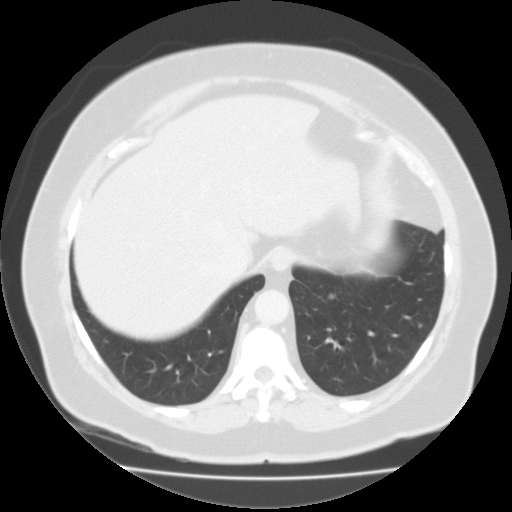
One axial slice (35 of 113, counting up from the lowest) of a chest CT acquired at 135 kVp with the FC01 kernel; the image is 384 mm wide and the slice is 3.00 mm thick.
Pulmonary nodule at left=326, top=293, right=335, bottom=300 (box = the union of the readers' outlines on this slice), outlined by all four readers; longest diameter on this slice 4.0–7.1 mm across the four outlines. Ratings across the readers, for the whole nodule: texture from 4/5 to 5/5 (solid) across the four readers; margin from 4/5 to 5/5 (circumscribed) across the four readers; sphericity from 4/5 to 5/5 (round) across the four readers; calcification absent from all four readers; internal structure soft tissue from all four readers; subtlety rated between 3 and 5 out of 5 by the four readers; malignancy likelihood rated between 2 and 3 out of 5 by the four readers. Scale key (1–5): texture non-solid→solid, margin indistinct→circumscribed, sphericity linear→round, subtlety extremely subtle→obvious, malignancy likelihood highly unlikely→highly suspicious of cancer. Box edges are in pixels from the top-left corner of the image.